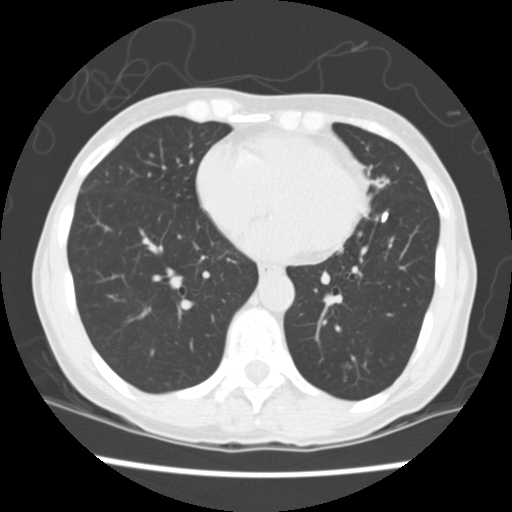
Axial slice 63 of 163 of a chest CT (slice 1 is the lowest), reconstructed with the STANDARD kernel at 120 kVp; 2.50 mm slice thickness and 300 mm image width.
Pulmonary nodule, outlined by all four readers. Box on this slice left=380, top=211, right=389, bottom=224, the union of the readers' outlines on this slice; longest diameter on this slice 7.4 mm on average over the four outlines (6.8–8.0 mm). The readers' prevailing ratings and who disagreed, for the whole nodule: texture 5/5 (solid) from all four readers; margin 5/5 (circumscribed) by three of four readers; the rest gave 4/5 (one); sphericity split among the readers: 3/5 (ovoid) (two), 4/5 (two); calcification solid calcification by three of four readers, absent (one); internal structure soft tissue, all four readers agreeing; subtlety 5/5 by three of four readers; the rest gave 4/5 (one); malignancy likelihood 1/5 by three of four readers; the rest gave 4/5 (one). Scale key (1–5): texture non-solid→solid, margin indistinct→circumscribed, sphericity linear→round, subtlety extremely subtle→obvious, malignancy likelihood highly unlikely→highly suspicious of cancer. Box edges are in pixels from the top-left corner of the image.